Axial chest CT slice 273 of 392 (counted from the lowest slice); tube voltage 120 kVp, convolution kernel C; slices 1.50 mm thick, image width 327 mm.
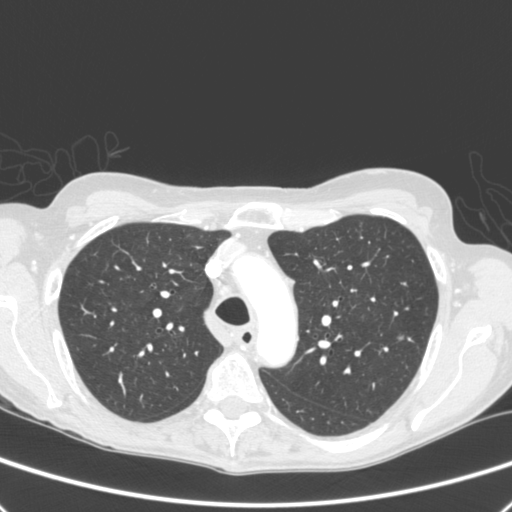
Pulmonary nodule outlined by all four readers; box left=397, top=335, right=404, bottom=341 (the union of the readers' outlines on this slice); median longest diameter on this slice 4.4 mm (readers' outlines 4.0–4.6 mm). Ratings, median across the readers with their spread, for the whole nodule: texture 5/5 (solid) from all four readers; margin 4.5/5 at the median of four readers, spread 4/5 to 5/5 (circumscribed); sphericity 4.5/5 at the median of four readers, spread 4/5 to 5/5 (round); calcification absent from all four readers; internal structure soft tissue from all four readers; median subtlety 4.5/5 (readers ranged 2–5); median malignancy likelihood 3/5 (readers ranged 2–4). Scale key (1–5): texture non-solid→solid, margin indistinct→circumscribed, sphericity linear→round, subtlety extremely subtle→obvious, malignancy likelihood highly unlikely→highly suspicious of cancer. Box edges are in pixels from the top-left corner of the image.